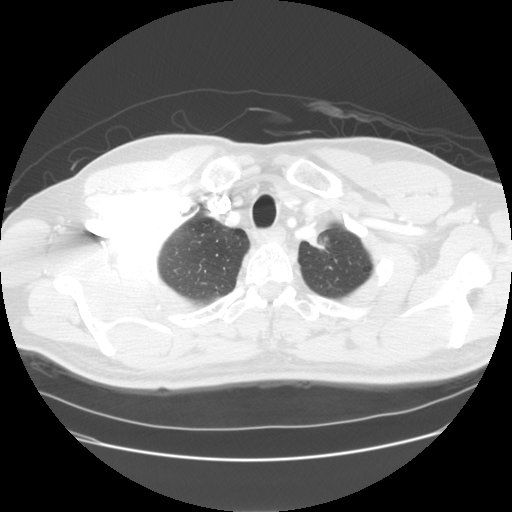
Axial chest CT slice 124 of 137 (counted from the lowest slice); 2.50 mm thick, image width 380 mm. Pulmonary nodule outlined by all four readers, two of them on this slice; box left=308, top=232, right=331, bottom=253 (the union of the readers' outlines on this slice); longest diameter on this slice 12.3–17.5 mm across the two outlines. The readers' ratings, as ranges where they differ, for the whole nodule: texture from 4/5 to 5/5 (solid) across the four readers; margin from 2/5 to 4/5 across the four readers; sphericity from 3/5 (ovoid) to 5/5 (round) across the four readers; calcification absent from all four readers; internal structure soft tissue, all four readers agreeing; subtlety 5/5 from all four readers; malignancy likelihood rated between 4 and 5 out of 5 by the four readers. Scale key (1–5): texture non-solid→solid, margin indistinct→circumscribed, sphericity linear→round, subtlety extremely subtle→obvious, malignancy likelihood highly unlikely→highly suspicious of cancer. Box edges are in pixels from the top-left corner of the image.
Acquired at 120 kVp and reconstructed with the STANDARD kernel.